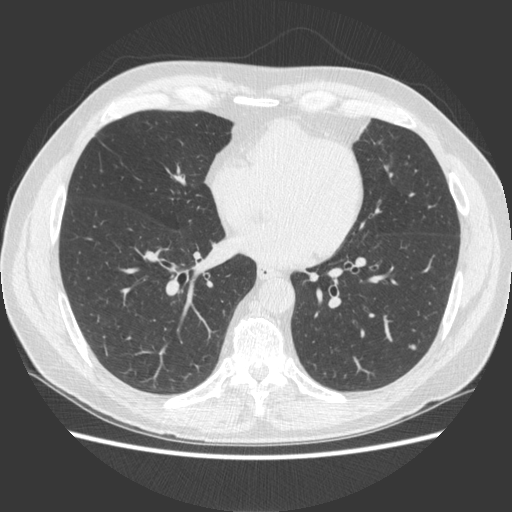
Slice 204/500 of a chest CT, counting up from the lowest; image width 360 mm, slice thickness 1.25 mm. Pulmonary nodule at left=408, top=345, right=416, bottom=351 (box = the union of the readers' outlines on this slice), outlined by three of the four readers; the three outlines give a longest diameter on this slice between 4.1 and 6.5 mm. The readers' ratings, as ranges where they differ, for the whole nodule: texture from 4/5 to 5/5 (solid) across the three readers; margin from 4/5 to 5/5 (circumscribed) across the three readers; sphericity from 3/5 (ovoid) to 5/5 (round) across the three readers; calcification absent, all three readers agreeing; internal structure soft tissue, all three readers agreeing; subtlety from 4/5 to 5/5 across the three readers; malignancy likelihood rated between 2 and 4 out of 5 by the three readers. Scale key (1–5): texture non-solid→solid, margin indistinct→circumscribed, sphericity linear→round, subtlety extremely subtle→obvious, malignancy likelihood highly unlikely→highly suspicious of cancer. Box edges are in pixels from the top-left corner of the image.
Scan settings: 120 kVp, STANDARD reconstruction kernel.